Axial chest CT slice 35 of 115 (counted from the lowest slice); tube voltage 140 kVp, convolution kernel BONE; slices 2.50 mm thick, image width 300 mm.
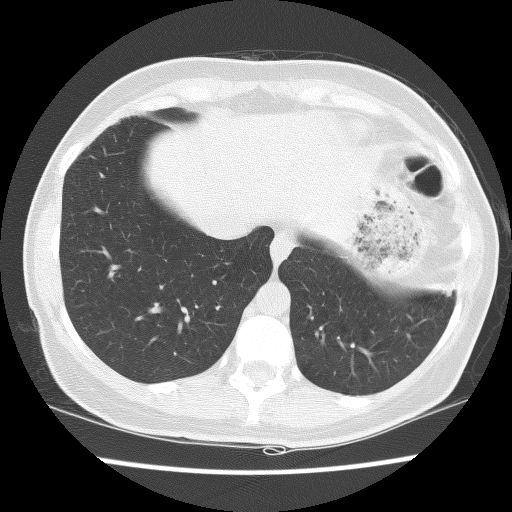
Pulmonary nodule at left=445, top=290, right=452, bottom=296 (box = that reader's outline on this slice), outlined by one of the four readers; longest diameter on this slice 5.0 mm. Ratings by that reader, for the whole nodule: texture 5/5 (solid); margin 2/5; sphericity 4/5; calcification absent; internal structure soft tissue; subtlety 4/5; malignancy likelihood 3/5. Scale key (1–5): texture non-solid→solid, margin indistinct→circumscribed, sphericity linear→round, subtlety extremely subtle→obvious, malignancy likelihood highly unlikely→highly suspicious of cancer. Box edges are in pixels from the top-left corner of the image.